Chest CT, axial plane, 120 kVp, kernel B. Slice 94/325 from the bottom of the scan; thickness 2.00 mm; image width 313 mm.
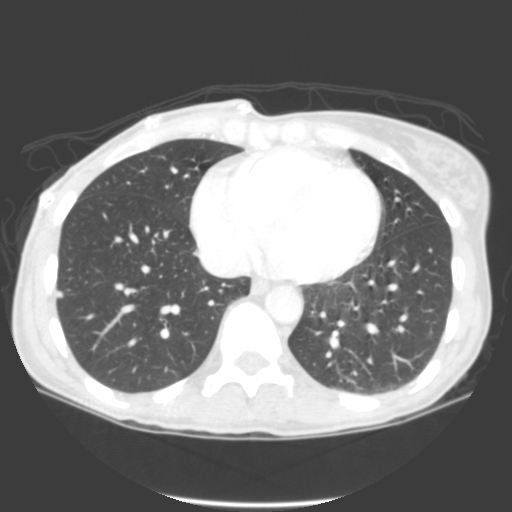
Pulmonary nodule outlined by all four readers; box left=56, top=290, right=63, bottom=299 (the union of the readers' outlines on this slice); median longest diameter on this slice 5.4 mm (readers' outlines 4.4–7.0 mm). Median ratings and the readers' spread, for the whole nodule: median texture 5/5 (solid) (readers ranged 4/5 to 5/5 (solid)); margin 4/5 at the median of four readers, spread 3/5 to 5/5 (circumscribed); median sphericity 4/5 (readers ranged 3/5 (ovoid) to 4/5); calcification absent from all four readers; internal structure soft tissue from all four readers; subtlety 5/5 at the median of four readers, spread 4–5; median malignancy likelihood 2.5/5 (readers ranged 2–4). Scale key (1–5): texture non-solid→solid, margin indistinct→circumscribed, sphericity linear→round, subtlety extremely subtle→obvious, malignancy likelihood highly unlikely→highly suspicious of cancer. Box edges are in pixels from the top-left corner of the image.